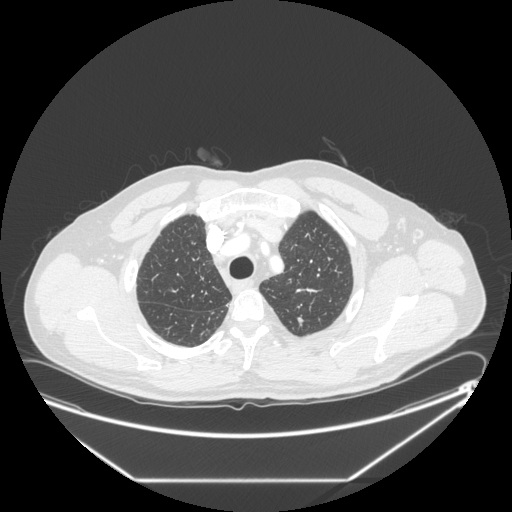
This is axial slice 212 of 277 (slice 1 is the lowest) of a chest CT; the image is 450 mm wide and the slice is 1.25 mm thick. Pulmonary nodule, outlined by all four readers. Box on this slice left=296, top=316, right=305, bottom=327, the union of the readers' outlines on this slice; median longest diameter on this slice 8.7 mm (readers' outlines 7.9–10.3 mm). Median ratings and the readers' spread, for the whole nodule: texture 5/5 (solid), all four readers agreeing; median margin 4.5/5 (readers ranged 4/5 to 5/5 (circumscribed)); sphericity 3/5 (ovoid) at the median of four readers, spread 3/5 (ovoid) to 4/5; calcification absent, all four readers agreeing; internal structure soft tissue from all four readers; subtlety 4.5/5 at the median of four readers, spread 2–5; median malignancy likelihood 3.5/5 (readers ranged 2–4). Scale key (1–5): texture non-solid→solid, margin indistinct→circumscribed, sphericity linear→round, subtlety extremely subtle→obvious, malignancy likelihood highly unlikely→highly suspicious of cancer. Box edges are in pixels from the top-left corner of the image.
Scan settings: 120 kVp, STANDARD reconstruction kernel.